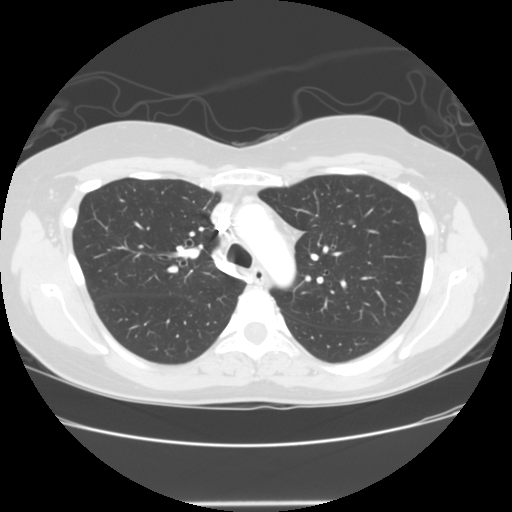
Axial chest CT slice 99 of 140 (counted from the lowest slice); tube voltage 120 kVp, convolution kernel STANDARD; slices 2.50 mm thick, image width 360 mm.
Pulmonary nodule, outlined by all four readers, two of them on this slice. Box on this slice left=348, top=219, right=355, bottom=225, the union of the readers' outlines on this slice; median longest diameter on this slice 5.0 mm (readers' outlines 5.0–5.1 mm). Median ratings and the readers' spread, for the whole nodule: texture 5/5 (solid), all four readers agreeing; median margin 5/5 (circumscribed) (readers ranged 4/5 to 5/5 (circumscribed)); median sphericity 4.5/5 (readers ranged 4/5 to 5/5 (round)); calcification absent, all four readers agreeing; internal structure soft tissue, all four readers agreeing; median subtlety 3/5 (readers ranged 3–4); malignancy likelihood 2.5/5 at the median of four readers, spread 2–3. Scale key (1–5): texture non-solid→solid, margin indistinct→circumscribed, sphericity linear→round, subtlety extremely subtle→obvious, malignancy likelihood highly unlikely→highly suspicious of cancer. Box edges are in pixels from the top-left corner of the image.